Axial chest CT slice 72 of 115 (counted from the lowest slice); tube voltage 130 kVp, convolution kernel B31s; slices 3.00 mm thick, image width 334 mm.
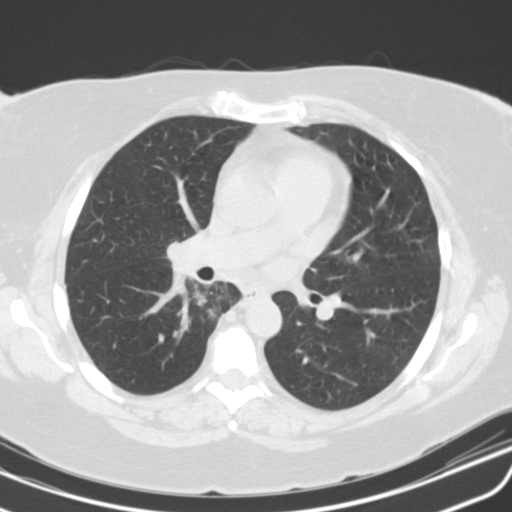
Pulmonary nodule outlined by three of the four readers, one of them on this slice; box left=195, top=290, right=207, bottom=306 (the one reader's outline on this slice); longest diameter on this slice 11.7 mm. Ratings, median across the readers with their spread, for the whole nodule: texture 5/5 (solid) at the median of three readers, spread 4/5 to 5/5 (solid); median margin 3/5 (readers ranged 2/5 to 4/5); sphericity 3/5 (ovoid) at the median of three readers, spread 2/5 to 5/5 (round); calcification absent from all three readers; internal structure soft tissue, all three readers agreeing; median subtlety 5/5 (readers ranged 4–5); malignancy likelihood 4/5 from all three readers. Scale key (1–5): texture non-solid→solid, margin indistinct→circumscribed, sphericity linear→round, subtlety extremely subtle→obvious, malignancy likelihood highly unlikely→highly suspicious of cancer. Box edges are in pixels from the top-left corner of the image.